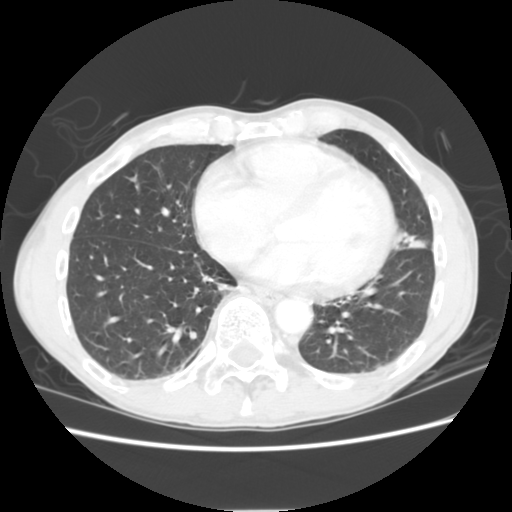
Axial chest CT slice 79 of 255 (counted from the lowest slice); tube voltage 120 kVp, convolution kernel STANDARD; slices 2.50 mm thick, image width 340 mm.
Pulmonary nodule, outlined by one of the four readers. Box on this slice left=128, top=177, right=137, bottom=183, that reader's outline on this slice; longest diameter on this slice 7.2 mm. Ratings by that reader, for the whole nodule: texture 5/5 (solid); margin 5/5 (circumscribed); sphericity 3/5 (ovoid); calcification absent; internal structure soft tissue; subtlety 4/5; malignancy likelihood 2/5. Scale key (1–5): texture non-solid→solid, margin indistinct→circumscribed, sphericity linear→round, subtlety extremely subtle→obvious, malignancy likelihood highly unlikely→highly suspicious of cancer. Box edges are in pixels from the top-left corner of the image.